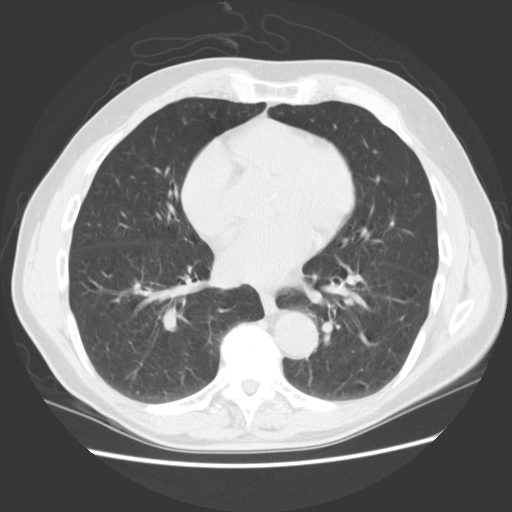
Chest CT, axial plane, 120 kVp, kernel STANDARD. Slice 72/157 from the bottom of the scan; thickness 2.50 mm; image width 360 mm.
No nodule 3 mm or larger was outlined here by any reader.